Axial chest CT slice 142 of 240 (counted from the lowest slice); tube voltage 120 kVp, convolution kernel BONE; slices 1.25 mm thick, image width 360 mm.
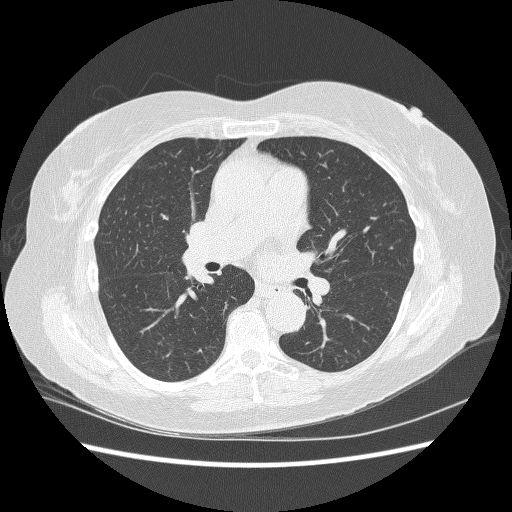
Pulmonary nodule, outlined by two of the four readers. Box on this slice left=160, top=213, right=168, bottom=221, the union of the readers' outlines on this slice; the two outlines give a longest diameter on this slice between 7.0 and 8.0 mm. The readers' ratings, as ranges where they differ, for the whole nodule: texture from 4/5 to 5/5 (solid) across the two readers; margin from 4/5 to 5/5 (circumscribed) across the two readers; sphericity from 2/5 to 3/5 (ovoid) across the two readers; calcification absent from both readers; internal structure soft tissue, both readers agreeing; subtlety 3–4/5 (the readers disagree); malignancy likelihood from 1/5 to 2/5 across the two readers. Scale key (1–5): texture non-solid→solid, margin indistinct→circumscribed, sphericity linear→round, subtlety extremely subtle→obvious, malignancy likelihood highly unlikely→highly suspicious of cancer. Box edges are in pixels from the top-left corner of the image.